Axial chest CT slice 289 of 548 (counted from the lowest slice); tube voltage 120 kVp, convolution kernel STANDARD; slices 1.25 mm thick, image width 400 mm.
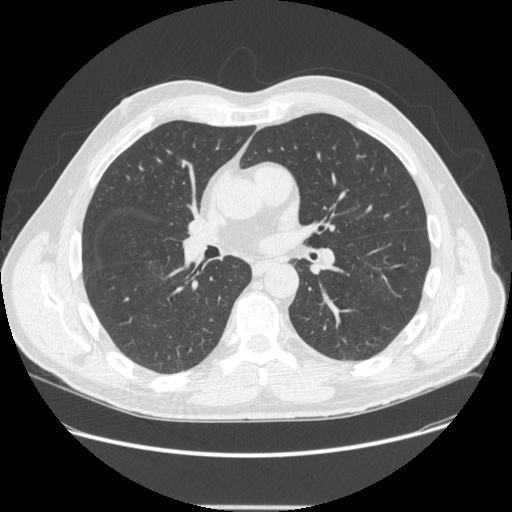
This slice carries no reader outline of a nodule 3 mm or larger.